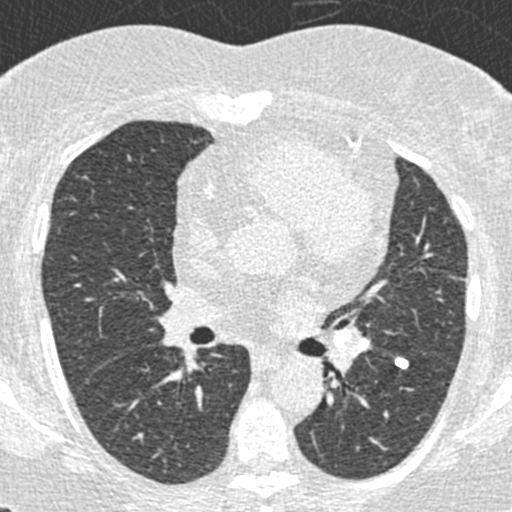
One axial slice (266 of 423, counting up from the lowest) of a chest CT acquired at 120 kVp with the B30f kernel; the image is 266 mm wide and the slice is 0.75 mm thick.
Pulmonary nodule outlined by all four readers; box left=395, top=356, right=410, bottom=369 (the union of the readers' outlines on this slice); the four outlines give a longest diameter on this slice between 7.7 and 9.1 mm. Ratings across the readers, for the whole nodule: texture 5/5 (solid) from all four readers; margin 5/5 (circumscribed) from all four readers; sphericity from 3/5 (ovoid) to 5/5 (round) across the four readers; calcification solid calcification from all four readers; internal structure soft tissue from all four readers; subtlety rated between 4 and 5 out of 5 by the four readers; malignancy likelihood 1/5, all four readers agreeing. Scale key (1–5): texture non-solid→solid, margin indistinct→circumscribed, sphericity linear→round, subtlety extremely subtle→obvious, malignancy likelihood highly unlikely→highly suspicious of cancer. Box edges are in pixels from the top-left corner of the image.